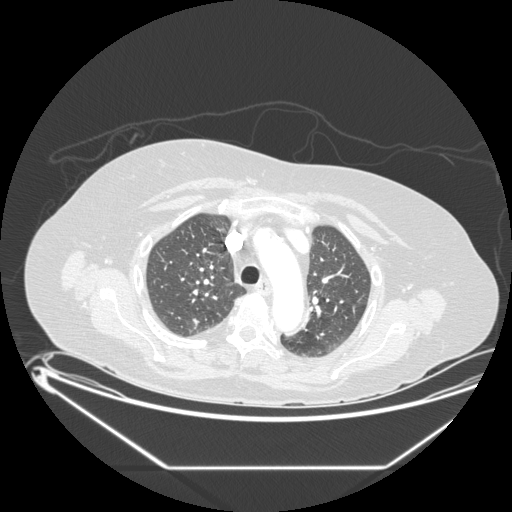
Axial chest CT slice 151 of 197 (counted from the lowest slice); tube voltage 120 kVp, convolution kernel STANDARD; slices 1.25 mm thick, image width 440 mm.
Pulmonary nodule at left=192, top=317, right=200, bottom=326 (box = the union of the readers' outlines on this slice), outlined by all four readers; longest diameter on this slice 6.2–8.1 mm across the four outlines. Ratings across the readers, for the whole nodule: texture from 4/5 to 5/5 (solid) across the four readers; margin from 3/5 to 5/5 (circumscribed) across the four readers; sphericity from 3/5 (ovoid) to 5/5 (round) across the four readers; calcification absent, all four readers agreeing; internal structure soft tissue from all four readers; subtlety from 3/5 to 5/5 across the four readers; malignancy likelihood 2–4/5 (the readers disagree). Scale key (1–5): texture non-solid→solid, margin indistinct→circumscribed, sphericity linear→round, subtlety extremely subtle→obvious, malignancy likelihood highly unlikely→highly suspicious of cancer. Box edges are in pixels from the top-left corner of the image.